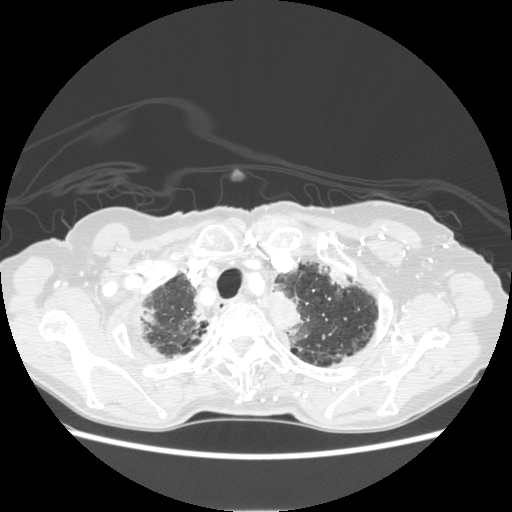
Chest CT, axial plane, 120 kVp, kernel STANDARD. Slice 113/131 from the bottom of the scan; thickness 2.50 mm; image width 360 mm.
Pulmonary nodule, outlined by all four readers. Box on this slice left=328, top=267, right=349, bottom=288, the union of the readers' outlines on this slice; longest diameter on this slice 17.7–18.9 mm across the four outlines. The readers' ratings, as ranges where they differ, for the whole nodule: texture 5/5 (solid), all four readers agreeing; margin from 3/5 to 5/5 (circumscribed) across the four readers; sphericity from 3/5 (ovoid) to 5/5 (round) across the four readers; calcification absent from all four readers; internal structure soft tissue, all four readers agreeing; subtlety from 3/5 to 5/5 across the four readers; malignancy likelihood from 2/5 to 5/5 across the four readers. Scale key (1–5): texture non-solid→solid, margin indistinct→circumscribed, sphericity linear→round, subtlety extremely subtle→obvious, malignancy likelihood highly unlikely→highly suspicious of cancer. Box edges are in pixels from the top-left corner of the image.